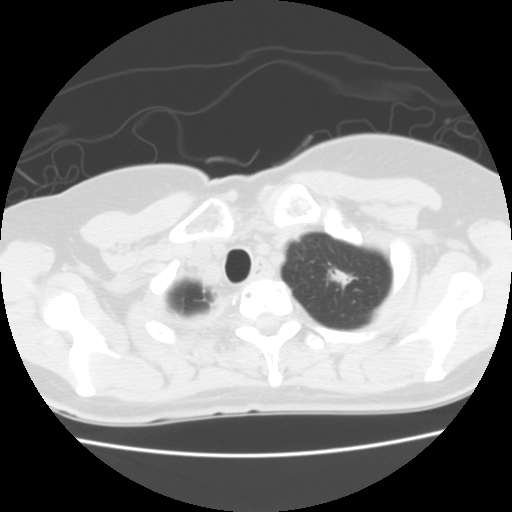
This is axial slice 129 of 141 (slice 1 is the lowest) of a chest CT; the image is 300 mm wide and the slice is 2.50 mm thick. Pulmonary nodule at left=324, top=266, right=358, bottom=291 (box = the union of the readers' outlines on this slice), outlined by all four readers; longest diameter on this slice 18.0 mm on average over the four outlines (14.8–19.5 mm). Ratings, by the readers' most common answer with dissent counted, for the whole nodule: most readers (three of four) put texture at 4/5, others 5/5 (solid) (one); margin split among the readers: 2/5 (two), 4/5 (two); sphericity 3/5 (ovoid) by two of four readers; the rest gave 4/5 (one), 5/5 (round) (one); calcification absent, all four readers agreeing; internal structure soft tissue from all four readers; subtlety 5/5 from all four readers; malignancy likelihood split among the readers: 4/5 (two), 5/5 (two). Scale key (1–5): texture non-solid→solid, margin indistinct→circumscribed, sphericity linear→round, subtlety extremely subtle→obvious, malignancy likelihood highly unlikely→highly suspicious of cancer. Box edges are in pixels from the top-left corner of the image.
Acquired at 120 kVp and reconstructed with the STANDARD kernel.